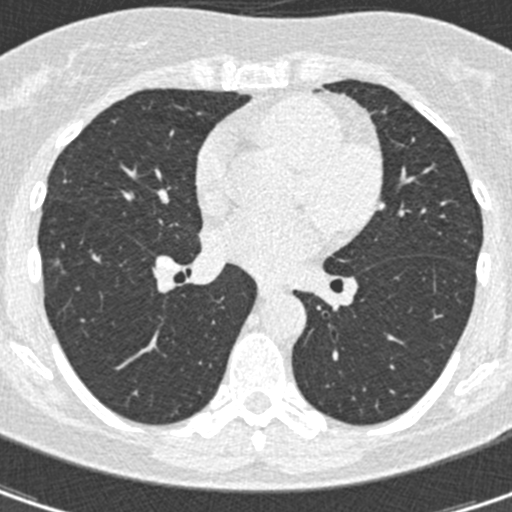
Chest CT, axial plane, 120 kVp, kernel B30f. Slice 226/441 from the bottom of the scan; thickness 0.75 mm; image width 266 mm.
Pulmonary nodule, outlined by three of the four readers, one of them on this slice. Box on this slice left=55, top=260, right=61, bottom=267, the one reader's outline on this slice; longest diameter on this slice 4.4 mm. Ratings across the readers, for the whole nodule: texture from 4/5 to 5/5 (solid) across the three readers; margin from 4/5 to 5/5 (circumscribed) across the three readers; sphericity from 4/5 to 5/5 (round) across the three readers; calcification: absent (two), solid calcification (one); internal structure soft tissue, all three readers agreeing; subtlety 4–5/5 (the readers disagree); malignancy likelihood rated between 1 and 3 out of 5 by the three readers. Scale key (1–5): texture non-solid→solid, margin indistinct→circumscribed, sphericity linear→round, subtlety extremely subtle→obvious, malignancy likelihood highly unlikely→highly suspicious of cancer. Box edges are in pixels from the top-left corner of the image.